Chest CT, axial plane, 120 kVp, kernel BONE. Slice 138/235 from the bottom of the scan; thickness 1.25 mm; image width 275 mm.
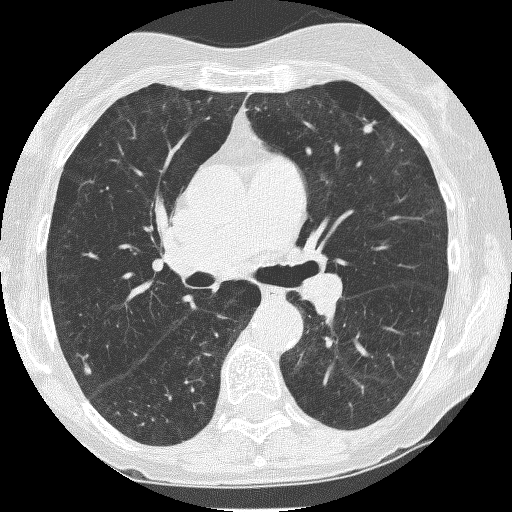
Two pulmonary nodules on this slice, listed from the image's left to its right. (1) Pulmonary nodule at left=83, top=362, right=92, bottom=375 (box = the union of the readers' outlines on this slice), outlined by three of the four readers; longest diameter on this slice 6.3 mm on average over the three outlines (4.4–7.9 mm). The readers' prevailing ratings and who disagreed, for the whole nodule: most readers (two of three) put texture at 5/5 (solid), others 4/5 (one); margin split among the readers: 3/5 (one), 4/5 (one), 5/5 (circumscribed) (one); sphericity split among the readers: 1/5 (linear) (one), 2/5 (one), 4/5 (one); calcification absent from all three readers; internal structure soft tissue from all three readers; subtlety split among the readers: 2/5 (one), 3/5 (one), 4/5 (one); malignancy likelihood 2/5 by two of three readers; the rest gave 3/5 (one). (2) Pulmonary nodule outlined by all four readers; box left=363, top=121, right=377, bottom=134 (the union of the readers' outlines on this slice); median longest diameter on this slice 6.5 mm (readers' outlines 5.8–9.1 mm). Ratings, median across the readers with their spread, for the whole nodule: texture 5/5 (solid), all four readers agreeing; margin 4/5 at the median of four readers, spread 4/5 to 5/5 (circumscribed); sphericity 4/5 from all four readers; calcification absent from all four readers; internal structure soft tissue from all four readers; subtlety 3.5/5 at the median of four readers, spread 3–5; median malignancy likelihood 3/5 (readers ranged 2–4). Scale key (1–5): texture non-solid→solid, margin indistinct→circumscribed, sphericity linear→round, subtlety extremely subtle→obvious, malignancy likelihood highly unlikely→highly suspicious of cancer. Box edges are in pixels from the top-left corner of the image.